Axial chest CT slice 83 of 127 (counted from the lowest slice); tube voltage 140 kVp, convolution kernel BONE; slices 2.50 mm thick, image width 340 mm.
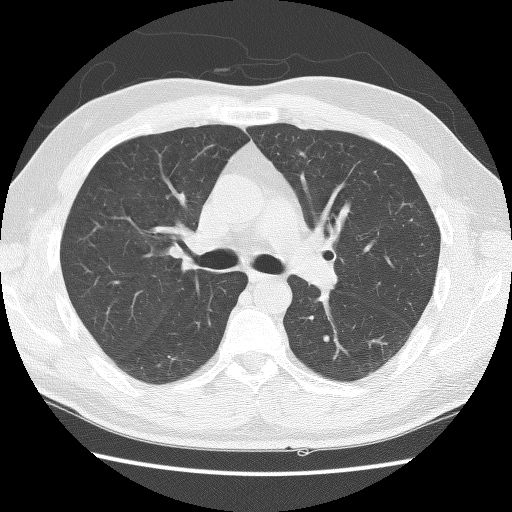
The readers outlined no nodule of 3 mm or more on this slice.